One axial slice (121 of 315, counting up from the lowest) of a chest CT acquired at 120 kVp with the B kernel; the image is 425 mm wide and the slice is 2.00 mm thick.
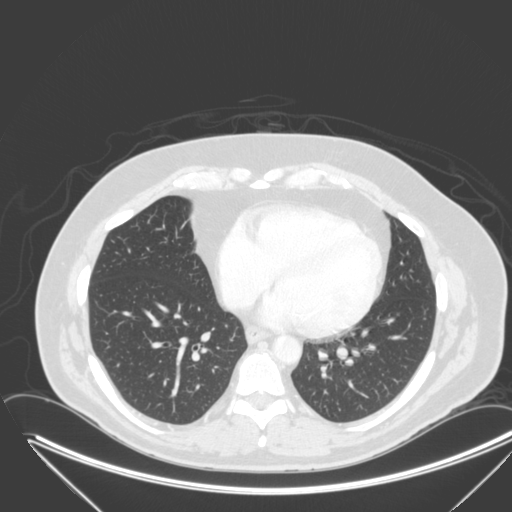
Pulmonary nodule outlined by all four readers; box left=336, top=346, right=349, bottom=361 (the union of the readers' outlines on this slice); longest diameter on this slice 11.3–13.1 mm across the four outlines. Ratings across the readers, for the whole nodule: texture from 4/5 to 5/5 (solid) across the four readers; margin from 4/5 to 5/5 (circumscribed) across the four readers; sphericity from 4/5 to 5/5 (round) across the four readers; calcification absent, all four readers agreeing; internal structure soft tissue from all four readers; subtlety 3–5/5 (the readers disagree); malignancy likelihood 3–5/5 (the readers disagree). Scale key (1–5): texture non-solid→solid, margin indistinct→circumscribed, sphericity linear→round, subtlety extremely subtle→obvious, malignancy likelihood highly unlikely→highly suspicious of cancer. Box edges are in pixels from the top-left corner of the image.